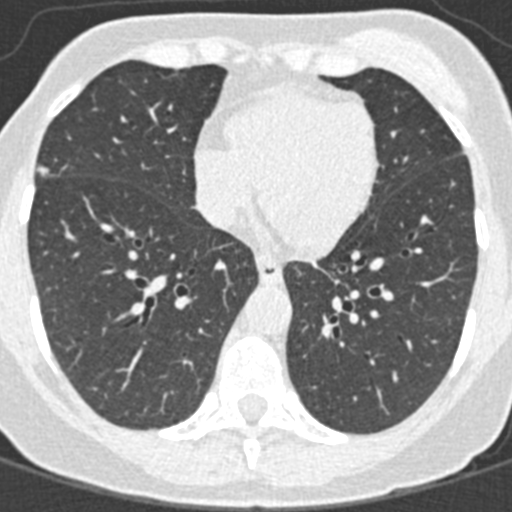
One axial slice (136 of 376, counting up from the lowest) of a chest CT acquired at 120 kVp with the B30f kernel; the image is 236 mm wide and the slice is 0.75 mm thick.
Pulmonary nodule at left=36, top=165, right=48, bottom=175 (box = that reader's outline on this slice), outlined by one of the four readers; longest diameter on this slice 6.0 mm. Ratings by that reader, for the whole nodule: texture 5/5 (solid); margin 3/5; sphericity 3/5 (ovoid); calcification absent; internal structure soft tissue; subtlety 3/5; malignancy likelihood 3/5. Scale key (1–5): texture non-solid→solid, margin indistinct→circumscribed, sphericity linear→round, subtlety extremely subtle→obvious, malignancy likelihood highly unlikely→highly suspicious of cancer. Box edges are in pixels from the top-left corner of the image.